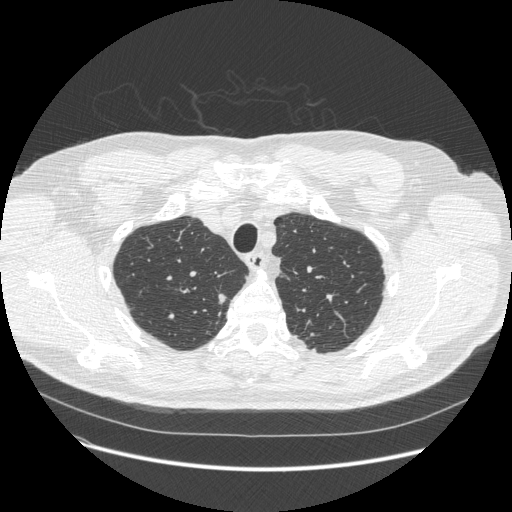
Axial slice 440 of 541 of a chest CT (slice 1 is the lowest), reconstructed with the STANDARD kernel at 120 kVp; 1.25 mm slice thickness and 400 mm image width.
Pulmonary nodule outlined by all four readers; box left=218, top=293, right=227, bottom=305 (the union of the readers' outlines on this slice); longest diameter on this slice 8.7–10.2 mm across the four outlines. The readers' ratings, as ranges where they differ, for the whole nodule: texture from 4/5 to 5/5 (solid) across the four readers; margin from 2/5 to 4/5 across the four readers; sphericity from 3/5 (ovoid) to 4/5 across the four readers; calcification absent, all four readers agreeing; internal structure soft tissue, all four readers agreeing; subtlety rated between 2 and 5 out of 5 by the four readers; malignancy likelihood rated between 2 and 5 out of 5 by the four readers. Scale key (1–5): texture non-solid→solid, margin indistinct→circumscribed, sphericity linear→round, subtlety extremely subtle→obvious, malignancy likelihood highly unlikely→highly suspicious of cancer. Box edges are in pixels from the top-left corner of the image.